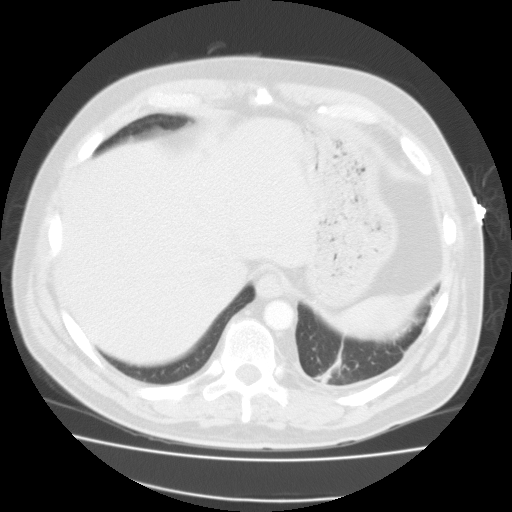
Axial chest CT slice 38 of 115 (counted from the lowest slice); 3.00 mm thick, image width 400 mm. Pulmonary nodule outlined by all four readers; box left=314, top=352, right=341, bottom=384 (the union of the readers' outlines on this slice); median longest diameter on this slice 27.8 mm (readers' outlines 15.0–29.4 mm). Median ratings and the readers' spread, for the whole nodule: median texture 5/5 (solid) (readers ranged 4/5 to 5/5 (solid)); median margin 4/5 (readers ranged 2/5 to 4/5); median sphericity 3.5/5 (readers ranged 2/5 to 4/5); calcification split among the readers: non-central calcification (two), absent (two); internal structure soft tissue, all four readers agreeing; subtlety 5/5 from all four readers; median malignancy likelihood 3/5 (readers ranged 2–5). Scale key (1–5): texture non-solid→solid, margin indistinct→circumscribed, sphericity linear→round, subtlety extremely subtle→obvious, malignancy likelihood highly unlikely→highly suspicious of cancer. Box edges are in pixels from the top-left corner of the image.
Acquired at 135 kVp and reconstructed with the FC01 kernel.